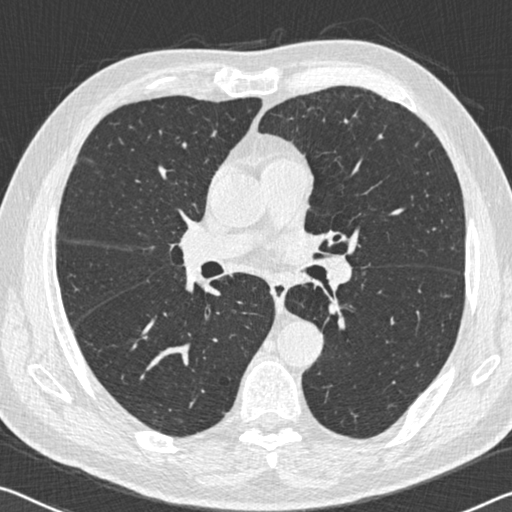
Chest CT, axial plane, 120 kVp, kernel B30f. Slice 328/536 from the bottom of the scan; thickness 0.75 mm; image width 336 mm.
Pulmonary nodule at left=137, top=232, right=140, bottom=236 (box = the one reader's outline on this slice), outlined by two of the four readers, one of them on this slice; longest diameter on this slice 3.3 mm. Median ratings and the readers' spread, for the whole nodule: texture 5/5 (solid) from both readers; margin 5/5 (circumscribed) from both readers; median sphericity 4.5/5 (readers ranged 4/5 to 5/5 (round)); calcification solid calcification from both readers; internal structure soft tissue from both readers; subtlety 5/5 from both readers; malignancy likelihood 1/5 from both readers. Scale key (1–5): texture non-solid→solid, margin indistinct→circumscribed, sphericity linear→round, subtlety extremely subtle→obvious, malignancy likelihood highly unlikely→highly suspicious of cancer. Box edges are in pixels from the top-left corner of the image.